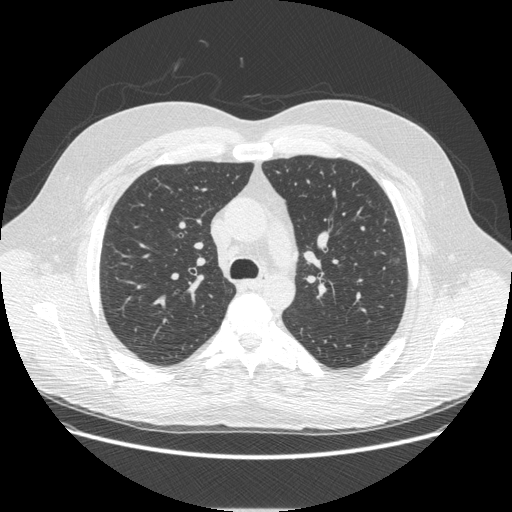
Chest CT, axial plane, 120 kVp, kernel STANDARD. Slice 327/497 from the bottom of the scan; thickness 1.25 mm; image width 390 mm.
Pulmonary nodule outlined by all four readers; box left=388, top=252, right=403, bottom=264 (the union of the readers' outlines on this slice); median longest diameter on this slice 6.6 mm (readers' outlines 3.8–12.5 mm). Ratings, median across the readers with their spread, for the whole nodule: median texture 1/5 (non-solid) (readers ranged 1/5 (non-solid) to 3/5 (part-solid)); median margin 3/5 (readers ranged 2/5 to 4/5); sphericity 4.5/5 at the median of four readers, spread 3/5 (ovoid) to 5/5 (round); calcification absent, all four readers agreeing; internal structure split among the readers: air (two), soft tissue (two); median subtlety 4/5 (readers ranged 1–5); median malignancy likelihood 3/5 (readers ranged 1–5). Scale key (1–5): texture non-solid→solid, margin indistinct→circumscribed, sphericity linear→round, subtlety extremely subtle→obvious, malignancy likelihood highly unlikely→highly suspicious of cancer. Box edges are in pixels from the top-left corner of the image.